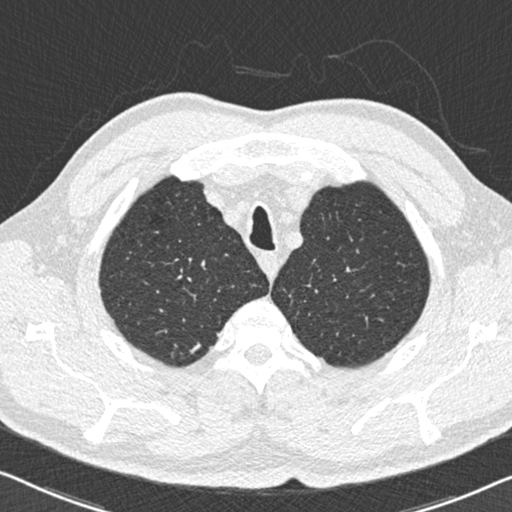
One axial slice (493 of 558, counting up from the lowest) of a chest CT acquired at 120 kVp with the B30f kernel; the image is 332 mm wide and the slice is 0.75 mm thick.
Pulmonary nodule outlined by all four readers, three of them on this slice; box left=189, top=342, right=201, bottom=354 (the union of the readers' outlines on this slice); median longest diameter on this slice 7.9 mm (readers' outlines 6.4–9.4 mm). Median ratings and the readers' spread, for the whole nodule: texture 5/5 (solid) at the median of four readers, spread 4/5 to 5/5 (solid); margin 4/5 at the median of four readers, spread 4/5 to 5/5 (circumscribed); sphericity 2/5 at the median of four readers, spread 2/5 to 5/5 (round); calcification absent, all four readers agreeing; internal structure soft tissue, all four readers agreeing; median subtlety 3.5/5 (readers ranged 3–5); malignancy likelihood 2.5/5 at the median of four readers, spread 2–3. Scale key (1–5): texture non-solid→solid, margin indistinct→circumscribed, sphericity linear→round, subtlety extremely subtle→obvious, malignancy likelihood highly unlikely→highly suspicious of cancer. Box edges are in pixels from the top-left corner of the image.